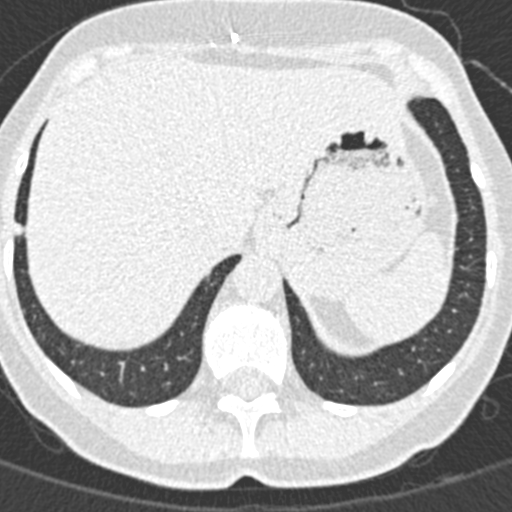
Axial slice 51 of 376 of a chest CT (slice 1 is the lowest), reconstructed with the B30f kernel at 120 kVp; 0.75 mm slice thickness and 236 mm image width.
Pulmonary nodule outlined by all four readers; box left=14, top=222, right=24, bottom=236 (the union of the readers' outlines on this slice); the four outlines give a longest diameter on this slice between 6.6 and 6.9 mm. The readers' ratings, as ranges where they differ, for the whole nodule: texture from 4/5 to 5/5 (solid) across the four readers; margin from 4/5 to 5/5 (circumscribed) across the four readers; sphericity from 3/5 (ovoid) to 4/5 across the four readers; calcification absent, all four readers agreeing; internal structure soft tissue from all four readers; subtlety 3–5/5 (the readers disagree); malignancy likelihood rated between 2 and 4 out of 5 by the four readers. Scale key (1–5): texture non-solid→solid, margin indistinct→circumscribed, sphericity linear→round, subtlety extremely subtle→obvious, malignancy likelihood highly unlikely→highly suspicious of cancer. Box edges are in pixels from the top-left corner of the image.